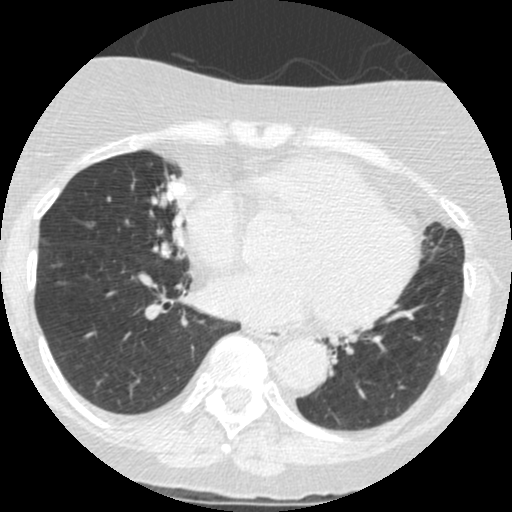
Chest CT, axial plane, 120 kVp, kernel STANDARD. Slice 161/426 from the bottom of the scan; thickness 1.25 mm; image width 280 mm.
Two pulmonary nodules are outlined on this slice; from the image's left to its right: (1) Pulmonary nodule outlined by one of the four readers; box left=160, top=242, right=172, bottom=259 (that reader's outline on this slice); longest diameter on this slice 9.7 mm. Ratings by that reader, for the whole nodule: texture 5/5 (solid); margin 4/5; sphericity 4/5; calcification non-central calcification; internal structure soft tissue; subtlety 4/5; malignancy likelihood 2/5. (2) Pulmonary nodule, outlined by all four readers. Box on this slice left=166, top=179, right=185, bottom=201, the union of the readers' outlines on this slice; longest diameter on this slice 12.5 mm on average over the four outlines (10.4–13.7 mm). Ratings, by the readers' most common answer with dissent counted, for the whole nodule: most readers (three of four) put texture at 5/5 (solid), others 4/5 (one); margin split among the readers: 2/5 (one), 3/5 (one), 4/5 (one), 5/5 (circumscribed) (one); sphericity 4/5 by two of four readers; the rest gave 3/5 (ovoid) (one), 5/5 (round) (one); calcification absent by three of four readers, non-central calcification (one); internal structure soft tissue from all four readers; subtlety 5/5 by two of four readers; the rest gave 3/5 (one), 4/5 (one); malignancy likelihood 4/5 by two of four readers; the rest gave 2/5 (one), 3/5 (one). Scale key (1–5): texture non-solid→solid, margin indistinct→circumscribed, sphericity linear→round, subtlety extremely subtle→obvious, malignancy likelihood highly unlikely→highly suspicious of cancer. Box edges are in pixels from the top-left corner of the image.